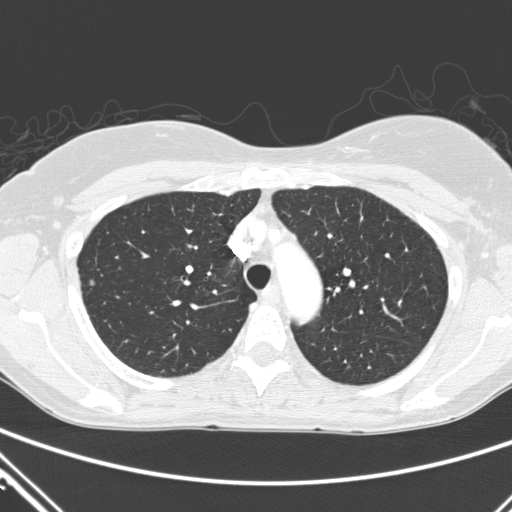
Axial slice 344 of 411 of a chest CT (slice 1 is the lowest), reconstructed with the D kernel at 120 kVp; 2.00 mm slice thickness and 335 mm image width.
Pulmonary nodule outlined by two of the four readers; box left=89, top=278, right=95, bottom=287 (the union of the readers' outlines on this slice); longest diameter on this slice 4.9 mm on average over the two outlines (3.5–6.2 mm). The readers' prevailing ratings and who disagreed, for the whole nodule: texture 5/5 (solid) from both readers; margin split among the readers: 4/5 (one), 5/5 (circumscribed) (one); sphericity split among the readers: 4/5 (one), 5/5 (round) (one); calcification absent, both readers agreeing; internal structure soft tissue, both readers agreeing; subtlety split among the readers: 2/5 (one), 4/5 (one); malignancy likelihood split among the readers: 1/5 (one), 3/5 (one). Scale key (1–5): texture non-solid→solid, margin indistinct→circumscribed, sphericity linear→round, subtlety extremely subtle→obvious, malignancy likelihood highly unlikely→highly suspicious of cancer. Box edges are in pixels from the top-left corner of the image.